Axial chest CT slice 392 of 481 (counted from the lowest slice); tube voltage 120 kVp, convolution kernel STANDARD; slices 1.25 mm thick, image width 340 mm.
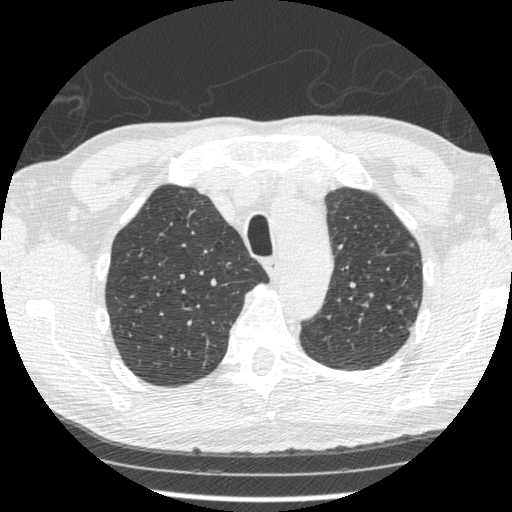
Pulmonary nodule outlined by one of the four readers; box left=413, top=300, right=418, bottom=308 (that reader's outline on this slice); longest diameter on this slice 5.9 mm. That reader's ratings, for the whole nodule: texture 2/5; margin 2/5; sphericity 4/5; calcification absent; internal structure soft tissue; subtlety 3/5; malignancy likelihood 3/5. Scale key (1–5): texture non-solid→solid, margin indistinct→circumscribed, sphericity linear→round, subtlety extremely subtle→obvious, malignancy likelihood highly unlikely→highly suspicious of cancer. Box edges are in pixels from the top-left corner of the image.